One axial slice (53 of 133, counting up from the lowest) of a chest CT acquired at 120 kVp with the STANDARD kernel; the image is 340 mm wide and the slice is 2.50 mm thick.
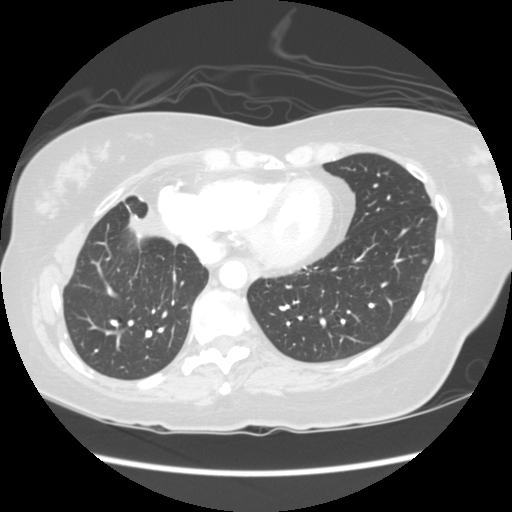
Pulmonary nodule outlined by one of the four readers; box left=423, top=259, right=427, bottom=264 (that reader's outline on this slice); longest diameter on this slice 3.9 mm. Ratings by that reader, for the whole nodule: texture 4/5; margin 4/5; sphericity 3/5 (ovoid); calcification absent; internal structure soft tissue; subtlety 1/5; malignancy likelihood 3/5. Scale key (1–5): texture non-solid→solid, margin indistinct→circumscribed, sphericity linear→round, subtlety extremely subtle→obvious, malignancy likelihood highly unlikely→highly suspicious of cancer. Box edges are in pixels from the top-left corner of the image.